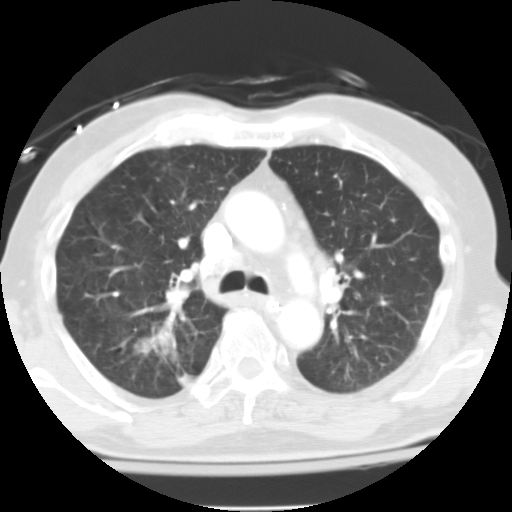
This is axial slice 86 of 125 (slice 1 is the lowest) of a chest CT; the image is 322 mm wide and the slice is 3.00 mm thick. Pulmonary nodule outlined once (the source holds six more outlines, not used); box left=134, top=326, right=179, bottom=363 (that reader's outline on this slice); longest diameter on this slice 30.2 mm. That reader's ratings, for the whole nodule: texture 4/5; margin 2/5; sphericity 2/5; calcification absent; internal structure soft tissue; subtlety 5/5; malignancy likelihood 5/5. Scale key (1–5): texture non-solid→solid, margin indistinct→circumscribed, sphericity linear→round, subtlety extremely subtle→obvious, malignancy likelihood highly unlikely→highly suspicious of cancer. Box edges are in pixels from the top-left corner of the image.
Acquired at 135 kVp and reconstructed with the FC10 kernel.